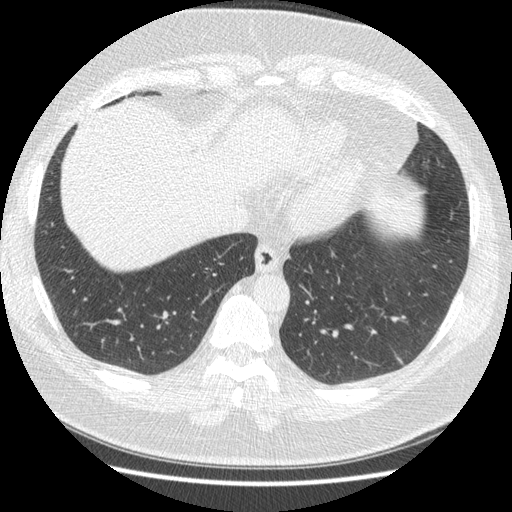
One axial slice (83 of 421, counting up from the lowest) of a chest CT acquired at 120 kVp with the STANDARD kernel; the image is 360 mm wide and the slice is 1.25 mm thick.
Pulmonary nodule at left=396, top=356, right=404, bottom=365 (box = the union of the readers' outlines on this slice), outlined four times (the source holds four more outlines, not used), two of them on this slice; longest diameter on this slice 5.8 mm on average over the two outlines (3.5–8.0 mm). The readers' prevailing ratings and who disagreed, for the whole nodule: texture 5/5 (solid) by three of four readers; the rest gave 4/5 (one); most readers (three of four) put margin at 4/5, others 3/5 (one); sphericity 2/5 by two of four readers; the rest gave 3/5 (ovoid) (one), 4/5 (one); calcification absent, all four readers agreeing; internal structure soft tissue from all four readers; subtlety 5/5 by three of four readers; the rest gave 4/5 (one); malignancy likelihood split among the readers: 2/5 (one), 3/5 (one), 4/5 (one), 5/5 (one). Scale key (1–5): texture non-solid→solid, margin indistinct→circumscribed, sphericity linear→round, subtlety extremely subtle→obvious, malignancy likelihood highly unlikely→highly suspicious of cancer. Box edges are in pixels from the top-left corner of the image.